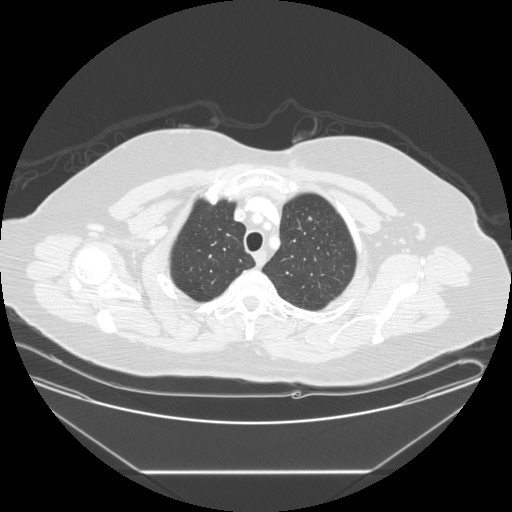
Axial slice 190 of 225 of a chest CT (slice 1 is the lowest), reconstructed with the STANDARD kernel at 120 kVp; 1.25 mm slice thickness and 424 mm image width.
Pulmonary nodule at left=308, top=216, right=312, bottom=221 (box = the union of the readers' outlines on this slice), outlined by all four readers; median longest diameter on this slice 3.9 mm (readers' outlines 3.7–5.3 mm). Median ratings and the readers' spread, for the whole nodule: texture 5/5 (solid), all four readers agreeing; median margin 4.5/5 (readers ranged 4/5 to 5/5 (circumscribed)); sphericity 4/5 at the median of four readers, spread 4/5 to 5/5 (round); calcification absent from all four readers; internal structure soft tissue, all four readers agreeing; median subtlety 3.5/5 (readers ranged 2–5); malignancy likelihood 3/5 at the median of four readers, spread 2–3. Scale key (1–5): texture non-solid→solid, margin indistinct→circumscribed, sphericity linear→round, subtlety extremely subtle→obvious, malignancy likelihood highly unlikely→highly suspicious of cancer. Box edges are in pixels from the top-left corner of the image.